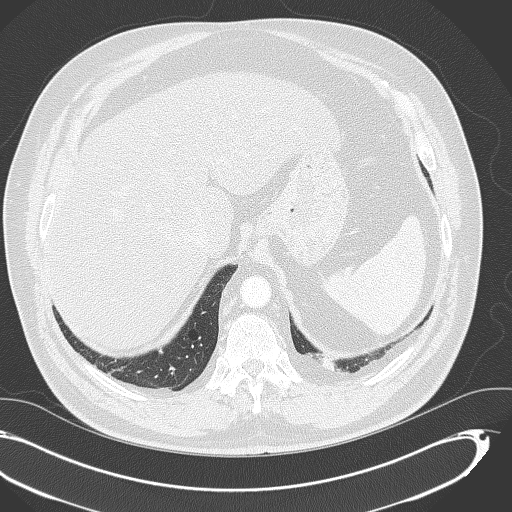
Axial slice 96 of 333 of a chest CT (slice 1 is the lowest), reconstructed with the B70f kernel at 120 kVp; 2.00 mm slice thickness and 397 mm image width.
Pulmonary nodule at left=158, top=350, right=165, bottom=354 (box = the union of the readers' outlines on this slice), outlined by all four readers, two of them on this slice; longest diameter on this slice 4.8 mm on average over the two outlines (3.9–5.6 mm). Ratings, by the readers' most common answer with dissent counted, for the whole nodule: texture 5/5 (solid), all four readers agreeing; margin 5/5 (circumscribed) from all four readers; sphericity split among the readers: 3/5 (ovoid) (two), 4/5 (two); calcification solid calcification by three of four readers, central calcification (one); internal structure soft tissue from all four readers; subtlety 5/5 by three of four readers; the rest gave 3/5 (one); malignancy likelihood 1/5, all four readers agreeing. Scale key (1–5): texture non-solid→solid, margin indistinct→circumscribed, sphericity linear→round, subtlety extremely subtle→obvious, malignancy likelihood highly unlikely→highly suspicious of cancer. Box edges are in pixels from the top-left corner of the image.